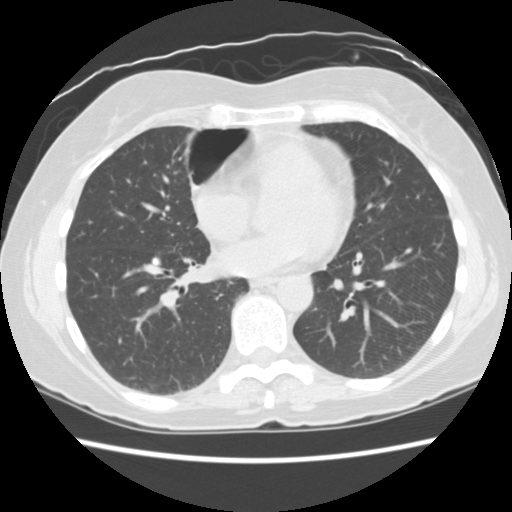
Chest CT, axial plane, 120 kVp, kernel STANDARD. Slice 63/156 from the bottom of the scan; thickness 2.50 mm; image width 330 mm.
Pulmonary nodule outlined by all four readers; box left=151, top=257, right=161, bottom=266 (the union of the readers' outlines on this slice); longest diameter on this slice 5.8–7.3 mm across the four outlines. The readers' ratings, as ranges where they differ, for the whole nodule: texture 5/5 (solid), all four readers agreeing; margin 5/5 (circumscribed), all four readers agreeing; sphericity from 4/5 to 5/5 (round) across the four readers; calcification solid calcification from all four readers; internal structure soft tissue from all four readers; subtlety from 4/5 to 5/5 across the four readers; malignancy likelihood 1/5 from all four readers. Scale key (1–5): texture non-solid→solid, margin indistinct→circumscribed, sphericity linear→round, subtlety extremely subtle→obvious, malignancy likelihood highly unlikely→highly suspicious of cancer. Box edges are in pixels from the top-left corner of the image.